Axial slice 76 of 235 of a chest CT (slice 1 is the lowest), reconstructed with the BONE kernel at 120 kVp; 1.25 mm slice thickness and 275 mm image width.
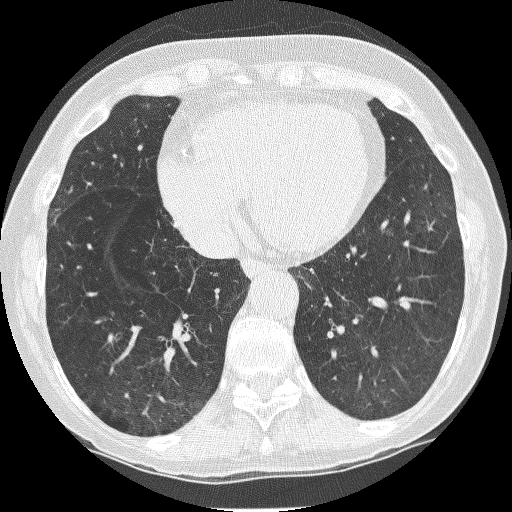
None of the four readers outlined a nodule of 3 mm or more on this slice.